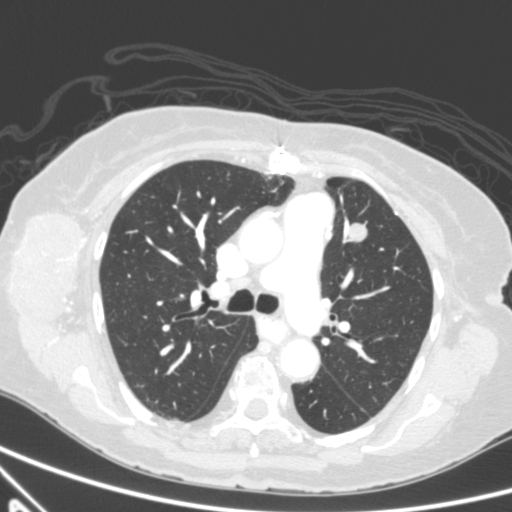
Slice 369/590 of a chest CT, counting up from the lowest; image width 321 mm, slice thickness 0.90 mm. Pulmonary nodule at left=348, top=223, right=368, bottom=243 (box = the union of the readers' outlines on this slice), outlined by all four readers; longest diameter on this slice 13.8 mm on average over the four outlines (13.0–14.4 mm). Ratings, by the readers' most common answer with dissent counted, for the whole nodule: texture 5/5 (solid), all four readers agreeing; margin 4/5 by two of four readers; the rest gave 3/5 (one), 5/5 (circumscribed) (one); sphericity split among the readers: 3/5 (ovoid) (two), 4/5 (two); calcification absent from all four readers; internal structure soft tissue, all four readers agreeing; subtlety 5/5 by three of four readers; the rest gave 4/5 (one); malignancy likelihood split among the readers: 3/5 (two), 5/5 (two). Scale key (1–5): texture non-solid→solid, margin indistinct→circumscribed, sphericity linear→round, subtlety extremely subtle→obvious, malignancy likelihood highly unlikely→highly suspicious of cancer. Box edges are in pixels from the top-left corner of the image.
Tube voltage 120 kVp; convolution kernel B.